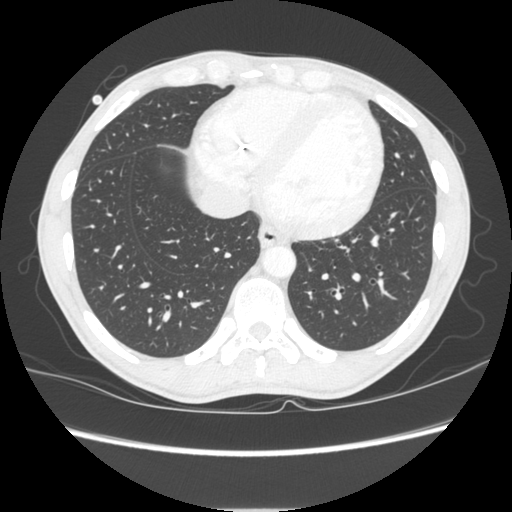
Axial slice 89 of 261 of a chest CT (slice 1 is the lowest), reconstructed with the STANDARD kernel at 120 kVp; 1.25 mm slice thickness and 350 mm image width.
The readers outlined no nodule of 3 mm or more on this slice.